Axial chest CT slice 128 of 208 (counted from the lowest slice); tube voltage 120 kVp, convolution kernel BONE; slices 1.25 mm thick, image width 370 mm.
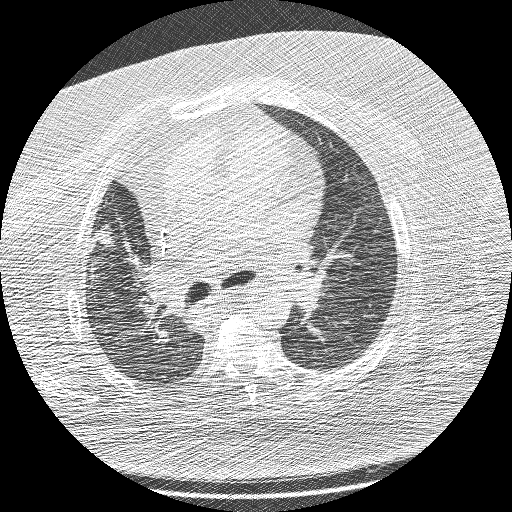
Pulmonary nodule, outlined by all four readers. Box on this slice left=93, top=223, right=115, bottom=246, the union of the readers' outlines on this slice; median longest diameter on this slice 16.5 mm (readers' outlines 14.5–17.8 mm). Median ratings and the readers' spread, for the whole nodule: texture 5/5 (solid), all four readers agreeing; median margin 3/5 (readers ranged 1/5 (indistinct) to 3/5); median sphericity 3/5 (ovoid) (readers ranged 3/5 (ovoid) to 4/5); calcification absent from all four readers; internal structure soft tissue, all four readers agreeing; subtlety 5/5, all four readers agreeing; malignancy likelihood 5/5 from all four readers. Scale key (1–5): texture non-solid→solid, margin indistinct→circumscribed, sphericity linear→round, subtlety extremely subtle→obvious, malignancy likelihood highly unlikely→highly suspicious of cancer. Box edges are in pixels from the top-left corner of the image.